One axial slice (370 of 445, counting up from the lowest) of a chest CT acquired at 120 kVp with the STANDARD kernel; the image is 330 mm wide and the slice is 1.25 mm thick.
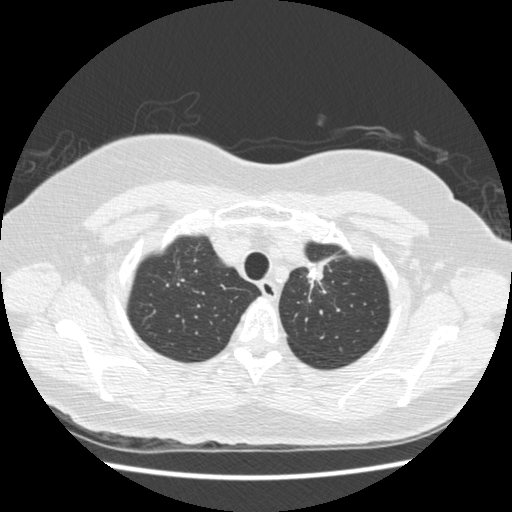
Pulmonary nodule, outlined by one of the four readers. Box on this slice left=308, top=264, right=323, bottom=288, that reader's outline on this slice; longest diameter on this slice 17.3 mm. That reader's ratings, for the whole nodule: texture 5/5 (solid); margin 2/5; sphericity 2/5; calcification absent; internal structure soft tissue; subtlety 5/5; malignancy likelihood 4/5. Scale key (1–5): texture non-solid→solid, margin indistinct→circumscribed, sphericity linear→round, subtlety extremely subtle→obvious, malignancy likelihood highly unlikely→highly suspicious of cancer. Box edges are in pixels from the top-left corner of the image.